Axial chest CT slice 47 of 376 (counted from the lowest slice); tube voltage 120 kVp, convolution kernel B30f; slices 0.75 mm thick, image width 236 mm.
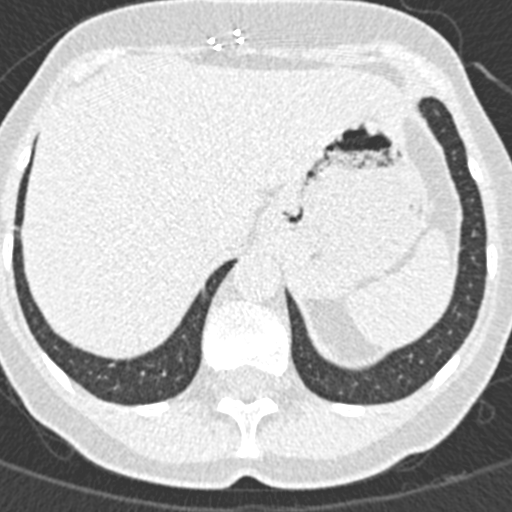
Pulmonary nodule outlined by all four readers, three of them on this slice; box left=15, top=226, right=19, bottom=230 (the union of the readers' outlines on this slice); longest diameter on this slice 2.4 mm on average over the three outlines (2.0–2.6 mm). Ratings, by the readers' most common answer with dissent counted, for the whole nodule: most readers (three of four) put texture at 5/5 (solid), others 4/5 (one); margin split among the readers: 4/5 (two), 5/5 (circumscribed) (two); sphericity split among the readers: 3/5 (ovoid) (two), 4/5 (two); calcification absent, all four readers agreeing; internal structure soft tissue, all four readers agreeing; most readers (three of four) put subtlety at 5/5, others 3/5 (one); malignancy likelihood 3/5 by two of four readers; the rest gave 2/5 (one), 4/5 (one). Scale key (1–5): texture non-solid→solid, margin indistinct→circumscribed, sphericity linear→round, subtlety extremely subtle→obvious, malignancy likelihood highly unlikely→highly suspicious of cancer. Box edges are in pixels from the top-left corner of the image.